Axial chest CT slice 103 of 162 (counted from the lowest slice); tube voltage 120 kVp, convolution kernel BONE; slices 1.25 mm thick, image width 360 mm.
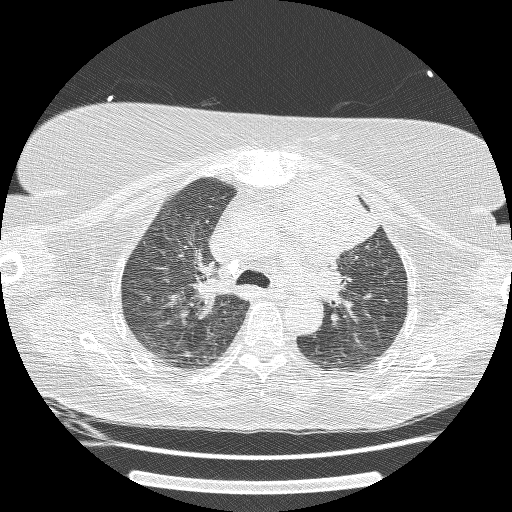
Pulmonary nodule outlined by two of the four readers; box left=183, top=351, right=191, bottom=358 (the union of the readers' outlines on this slice); median longest diameter on this slice 5.7 mm (readers' outlines 5.7 mm). Median ratings and the readers' spread, for the whole nodule: texture 3/5 (part-solid) at the median of two readers, spread 2/5 to 4/5; margin 2/5 from both readers; sphericity 4/5 from both readers; calcification split among the readers: absent (one), non-central calcification (one); internal structure soft tissue from both readers; subtlety 1.5/5 at the median of two readers, spread 1–2; malignancy likelihood 2/5 from both readers. Scale key (1–5): texture non-solid→solid, margin indistinct→circumscribed, sphericity linear→round, subtlety extremely subtle→obvious, malignancy likelihood highly unlikely→highly suspicious of cancer. Box edges are in pixels from the top-left corner of the image.